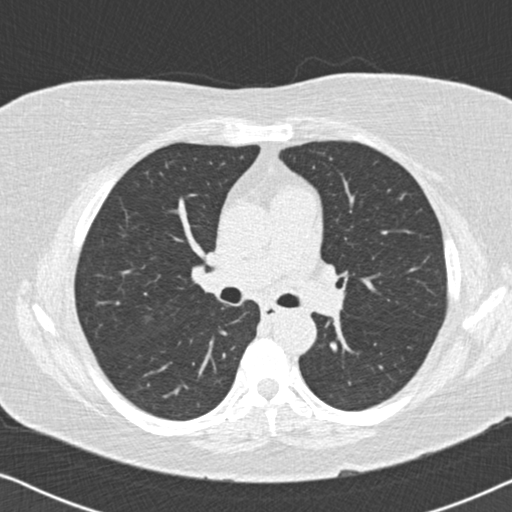
Slice 119/177 of a chest CT, counting up from the lowest; image width 329 mm, slice thickness 2.00 mm. Pulmonary nodule outlined by two of the four readers; box left=143, top=314, right=155, bottom=323 (the union of the readers' outlines on this slice); median longest diameter on this slice 6.8 mm (readers' outlines 5.5–8.1 mm). Median ratings and the readers' spread, for the whole nodule: texture 1/5 (non-solid), both readers agreeing; margin 1/5 (indistinct) from both readers; median sphericity 3.5/5 (readers ranged 2/5 to 5/5 (round)); calcification absent, both readers agreeing; internal structure soft tissue from both readers; subtlety 2/5 at the median of two readers, spread 1–3; malignancy likelihood 3/5, both readers agreeing. Scale key (1–5): texture non-solid→solid, margin indistinct→circumscribed, sphericity linear→round, subtlety extremely subtle→obvious, malignancy likelihood highly unlikely→highly suspicious of cancer. Box edges are in pixels from the top-left corner of the image.
Scan settings: 120 kVp, B30f reconstruction kernel.